Axial slice 585 of 733 of a chest CT (slice 1 is the lowest), reconstructed with the B50f kernel at 120 kVp; 0.60 mm slice thickness and 326 mm image width.
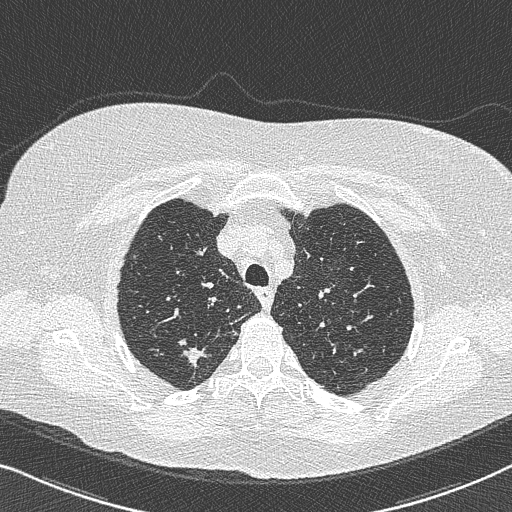
Pulmonary nodule outlined by all four readers; box left=179, top=343, right=210, bottom=368 (the union of the readers' outlines on this slice); longest diameter on this slice 13.7–20.0 mm across the four outlines. Ratings across the readers, for the whole nodule: texture from 4/5 to 5/5 (solid) across the four readers; margin from 1/5 (indistinct) to 4/5 across the four readers; sphericity from 2/5 to 5/5 (round) across the four readers; calcification absent, all four readers agreeing; internal structure soft tissue from all four readers; subtlety rated between 4 and 5 out of 5 by the four readers; malignancy likelihood rated between 4 and 5 out of 5 by the four readers. Scale key (1–5): texture non-solid→solid, margin indistinct→circumscribed, sphericity linear→round, subtlety extremely subtle→obvious, malignancy likelihood highly unlikely→highly suspicious of cancer. Box edges are in pixels from the top-left corner of the image.